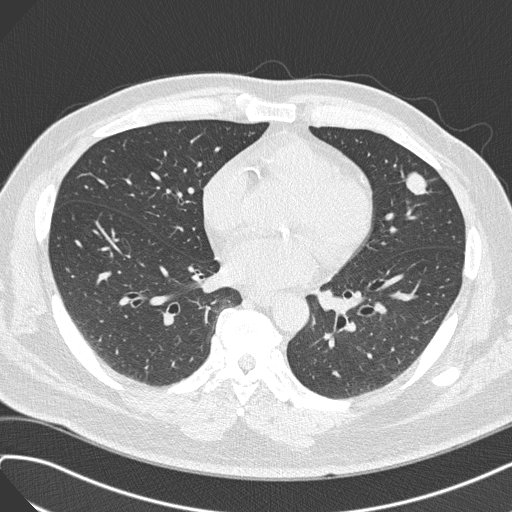
Axial slice 145 of 308 of a chest CT (slice 1 is the lowest), reconstructed with the B45f kernel at 120 kVp; 1.00 mm slice thickness and 360 mm image width.
Pulmonary nodule at left=405, top=171, right=428, bottom=195 (box = the union of the readers' outlines on this slice), outlined by all four readers; longest diameter on this slice 19.0 mm on average over the four outlines (18.3–19.9 mm). Ratings, by the readers' most common answer with dissent counted, for the whole nodule: texture 5/5 (solid) from all four readers; margin split among the readers: 4/5 (two), 5/5 (circumscribed) (two); sphericity split among the readers: 3/5 (ovoid) (two), 5/5 (round) (two); calcification absent from all four readers; internal structure soft tissue, all four readers agreeing; subtlety 5/5, all four readers agreeing; malignancy likelihood 3/5 by two of four readers; the rest gave 4/5 (one), 5/5 (one). Scale key (1–5): texture non-solid→solid, margin indistinct→circumscribed, sphericity linear→round, subtlety extremely subtle→obvious, malignancy likelihood highly unlikely→highly suspicious of cancer. Box edges are in pixels from the top-left corner of the image.